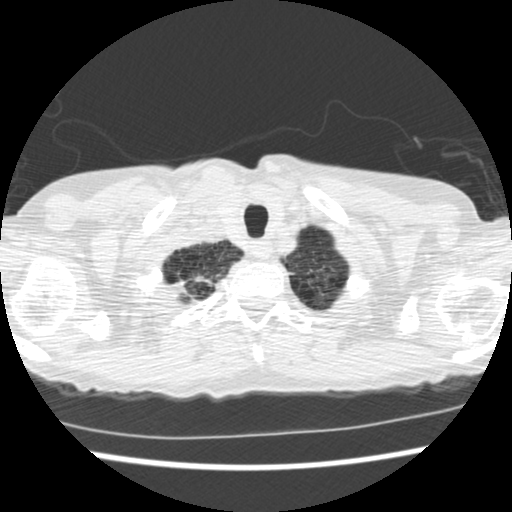
Axial chest CT slice 493 of 541 (counted from the lowest slice); 1.25 mm thick, image width 300 mm. Pulmonary nodule outlined by one of the four readers; box left=170, top=280, right=188, bottom=299 (that reader's outline on this slice); longest diameter on this slice 12.1 mm. That reader's ratings, for the whole nodule: texture 5/5 (solid); margin 1/5 (indistinct); sphericity 2/5; calcification absent; internal structure soft tissue; subtlety 4/5; malignancy likelihood 4/5. Scale key (1–5): texture non-solid→solid, margin indistinct→circumscribed, sphericity linear→round, subtlety extremely subtle→obvious, malignancy likelihood highly unlikely→highly suspicious of cancer. Box edges are in pixels from the top-left corner of the image.
Scan settings: 120 kVp, STANDARD reconstruction kernel.